One axial slice (144 of 214, counting up from the lowest) of a chest CT acquired at 120 kVp with the LUNG kernel; the image is 420 mm wide and the slice is 1.25 mm thick.
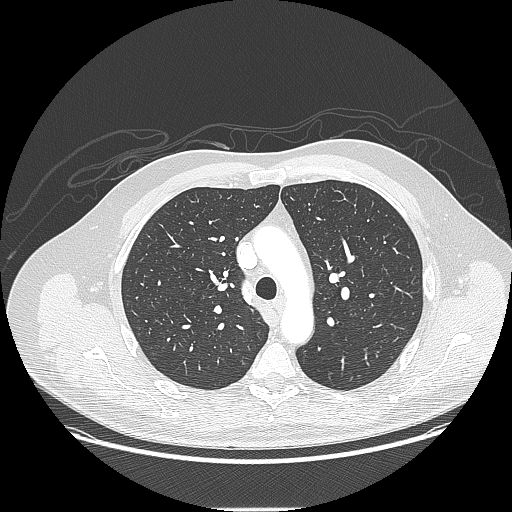
No nodule of 3 mm or larger was outlined by any of the four readers on this slice.